Axial slice 41 of 116 of a chest CT (slice 1 is the lowest), reconstructed with the B31s kernel at 130 kVp; 3.00 mm slice thickness and 342 mm image width.
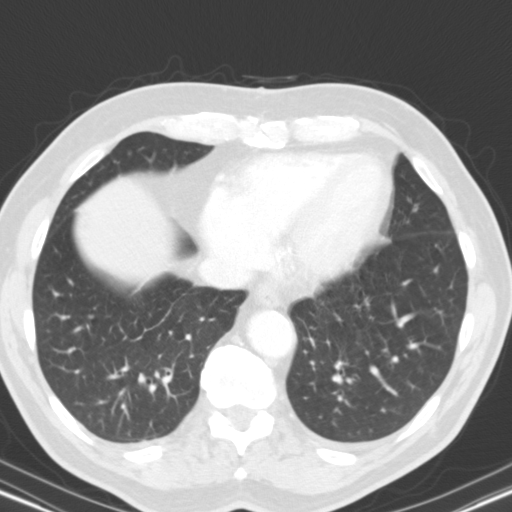
Pulmonary nodule at left=89, top=316, right=93, bottom=318 (box = the union of the readers' outlines on this slice), outlined by two of the four readers; longest diameter on this slice 3.0 mm on average over the two outlines (3.0 mm). The readers' prevailing ratings and who disagreed, for the whole nodule: texture 5/5 (solid), both readers agreeing; margin 5/5 (circumscribed), both readers agreeing; sphericity split among the readers: 4/5 (one), 5/5 (round) (one); calcification solid calcification, both readers agreeing; internal structure soft tissue, both readers agreeing; subtlety split among the readers: 4/5 (one), 5/5 (one); malignancy likelihood 1/5 from both readers. Scale key (1–5): texture non-solid→solid, margin indistinct→circumscribed, sphericity linear→round, subtlety extremely subtle→obvious, malignancy likelihood highly unlikely→highly suspicious of cancer. Box edges are in pixels from the top-left corner of the image.